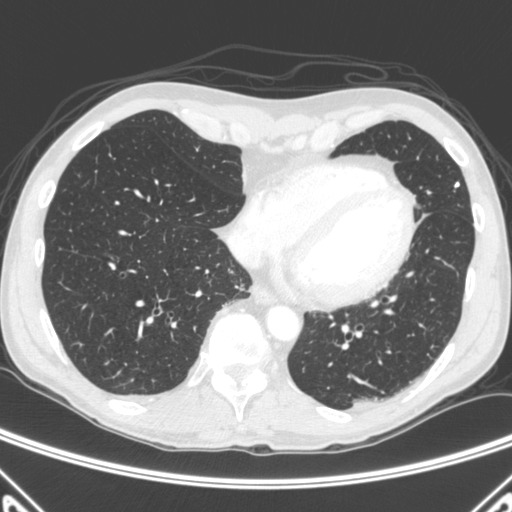
Chest CT, axial plane, 120 kVp, kernel C. Slice 138/445 from the bottom of the scan; thickness 1.50 mm; image width 346 mm.
Pulmonary nodule, outlined by all four readers. Box on this slice left=453, top=181, right=460, bottom=188, the union of the readers' outlines on this slice; longest diameter on this slice 4.9–5.3 mm across the four outlines. The readers' ratings, as ranges where they differ, for the whole nodule: texture from 4/5 to 5/5 (solid) across the four readers; margin 5/5 (circumscribed), all four readers agreeing; sphericity from 4/5 to 5/5 (round) across the four readers; calcification: solid calcification (three), central calcification (one); internal structure soft tissue, all four readers agreeing; subtlety 5/5 from all four readers; malignancy likelihood 1/5 from all four readers. Scale key (1–5): texture non-solid→solid, margin indistinct→circumscribed, sphericity linear→round, subtlety extremely subtle→obvious, malignancy likelihood highly unlikely→highly suspicious of cancer. Box edges are in pixels from the top-left corner of the image.